Axial chest CT slice 44 of 108 (counted from the lowest slice); tube voltage 135 kVp, convolution kernel FC01; slices 3.00 mm thick, image width 289 mm.
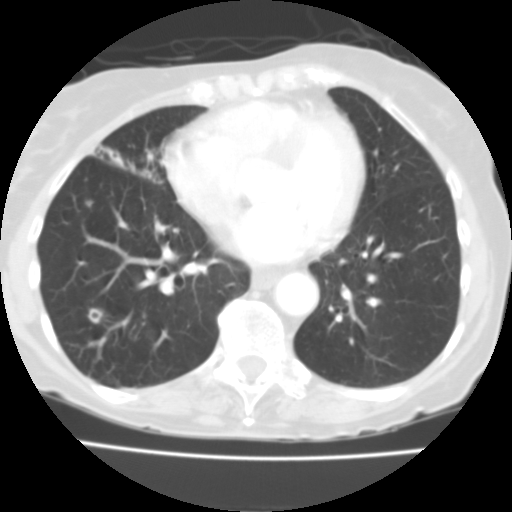
Pulmonary nodule, outlined by two of the four readers. Box on this slice left=87, top=308, right=104, bottom=326, the union of the readers' outlines on this slice; longest diameter on this slice 10.1 mm on average over the two outlines (9.4–10.9 mm). Ratings, by the readers' most common answer with dissent counted, for the whole nodule: texture split among the readers: 3/5 (part-solid) (one), 5/5 (solid) (one); margin 3/5 from both readers; sphericity split among the readers: 3/5 (ovoid) (one), 5/5 (round) (one); calcification absent, both readers agreeing; internal structure split among the readers: soft tissue (one), air (one); subtlety 4/5 from both readers; malignancy likelihood 3/5 from both readers. Scale key (1–5): texture non-solid→solid, margin indistinct→circumscribed, sphericity linear→round, subtlety extremely subtle→obvious, malignancy likelihood highly unlikely→highly suspicious of cancer. Box edges are in pixels from the top-left corner of the image.